Axial chest CT slice 222 of 347 (counted from the lowest slice); tube voltage 120 kVp, convolution kernel B45f; slices 1.00 mm thick, image width 320 mm.
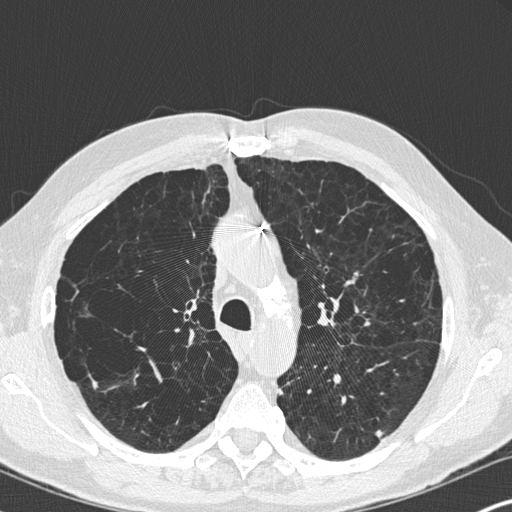
Two pulmonary nodules are outlined on this slice; from the image's left to its right: (1) Pulmonary nodule outlined by one of the four readers; box left=93, top=382, right=97, bottom=388 (that reader's outline on this slice); longest diameter on this slice 4.0 mm. Ratings by that reader, for the whole nodule: texture 5/5 (solid); margin 5/5 (circumscribed); sphericity 3/5 (ovoid); calcification absent; internal structure soft tissue; subtlety 3/5; malignancy likelihood 3/5. (2) Pulmonary nodule at left=374, top=429, right=385, bottom=440 (box = the union of the readers' outlines on this slice), outlined by all four readers; median longest diameter on this slice 6.5 mm (readers' outlines 6.4–7.1 mm). Median ratings and the readers' spread, for the whole nodule: texture 5/5 (solid), all four readers agreeing; margin 4.5/5 at the median of four readers, spread 2/5 to 5/5 (circumscribed); sphericity 3.5/5 at the median of four readers, spread 3/5 (ovoid) to 4/5; calcification absent from all four readers; internal structure soft tissue, all four readers agreeing; median subtlety 4/5 (readers ranged 4–5); malignancy likelihood 3/5, all four readers agreeing. Scale key (1–5): texture non-solid→solid, margin indistinct→circumscribed, sphericity linear→round, subtlety extremely subtle→obvious, malignancy likelihood highly unlikely→highly suspicious of cancer. Box edges are in pixels from the top-left corner of the image.